Axial slice 103 of 202 of a chest CT (slice 1 is the lowest), reconstructed with the B30f kernel at 120 kVp; 2.00 mm slice thickness and 290 mm image width.
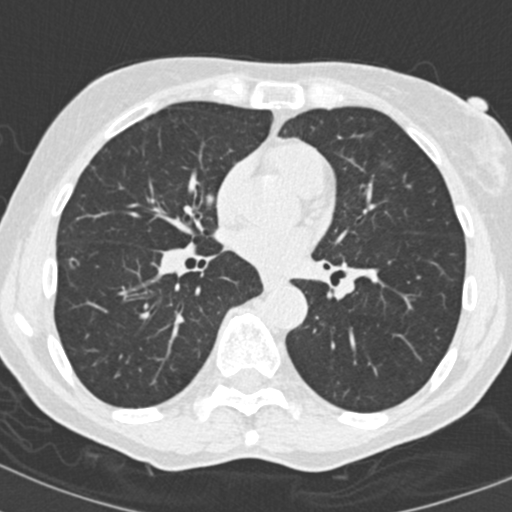
Pulmonary nodule outlined by two of the four readers; box left=68, top=257, right=80, bottom=269 (the union of the readers' outlines on this slice); median longest diameter on this slice 7.2 mm (readers' outlines 6.6–7.7 mm). Median ratings and the readers' spread, for the whole nodule: texture 3.5/5 at the median of two readers, spread 3/5 (part-solid) to 4/5; margin 4/5 at the median of two readers, spread 3/5 to 5/5 (circumscribed); sphericity 3/5 (ovoid) at the median of two readers, spread 2/5 to 4/5; calcification absent, both readers agreeing; internal structure soft tissue from both readers; subtlety 3/5, both readers agreeing; malignancy likelihood 2.5/5 at the median of two readers, spread 2–3. Scale key (1–5): texture non-solid→solid, margin indistinct→circumscribed, sphericity linear→round, subtlety extremely subtle→obvious, malignancy likelihood highly unlikely→highly suspicious of cancer. Box edges are in pixels from the top-left corner of the image.